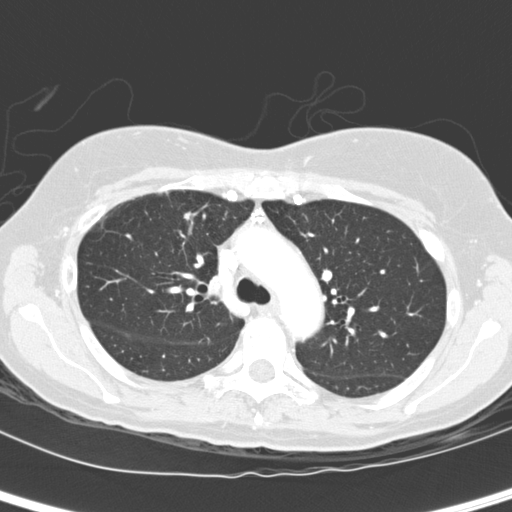
One axial slice (181 of 260, counting up from the lowest) of a chest CT acquired at 120 kVp with the D kernel; the image is 299 mm wide and the slice is 2.00 mm thick.
Pulmonary nodule, outlined by three of the four readers. Box on this slice left=183, top=212, right=191, bottom=221, the union of the readers' outlines on this slice; longest diameter on this slice 5.6 mm on average over the three outlines (4.7–6.3 mm). The readers' prevailing ratings and who disagreed, for the whole nodule: texture 5/5 (solid) by two of three readers; the rest gave 4/5 (one); margin 3/5 by two of three readers; the rest gave 5/5 (circumscribed) (one); most readers (two of three) put sphericity at 4/5, others 3/5 (ovoid) (one); calcification absent, all three readers agreeing; internal structure soft tissue from all three readers; subtlety 2/5 by two of three readers; the rest gave 3/5 (one); malignancy likelihood split among the readers: 1/5 (one), 3/5 (one), 4/5 (one). Scale key (1–5): texture non-solid→solid, margin indistinct→circumscribed, sphericity linear→round, subtlety extremely subtle→obvious, malignancy likelihood highly unlikely→highly suspicious of cancer. Box edges are in pixels from the top-left corner of the image.